Axial slice 379 of 452 of a chest CT (slice 1 is the lowest), reconstructed with the STANDARD kernel at 120 kVp; 1.25 mm slice thickness and 360 mm image width.
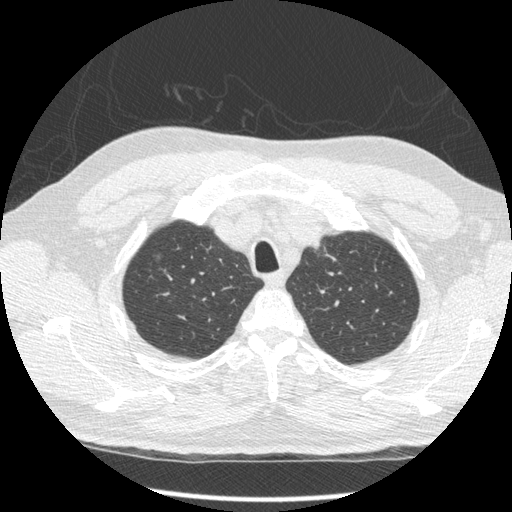
Pulmonary nodule outlined by three of the four readers; box left=153, top=251, right=164, bottom=263 (the union of the readers' outlines on this slice); the three outlines give a longest diameter on this slice between 6.0 and 9.6 mm. Ratings across the readers, for the whole nodule: texture from 1/5 (non-solid) to 4/5 across the three readers; margin from 2/5 to 3/5 across the three readers; sphericity from 3/5 (ovoid) to 5/5 (round) across the three readers; calcification absent from all three readers; internal structure soft tissue, all three readers agreeing; subtlety rated between 1 and 4 out of 5 by the three readers; malignancy likelihood from 3/5 to 5/5 across the three readers. Scale key (1–5): texture non-solid→solid, margin indistinct→circumscribed, sphericity linear→round, subtlety extremely subtle→obvious, malignancy likelihood highly unlikely→highly suspicious of cancer. Box edges are in pixels from the top-left corner of the image.